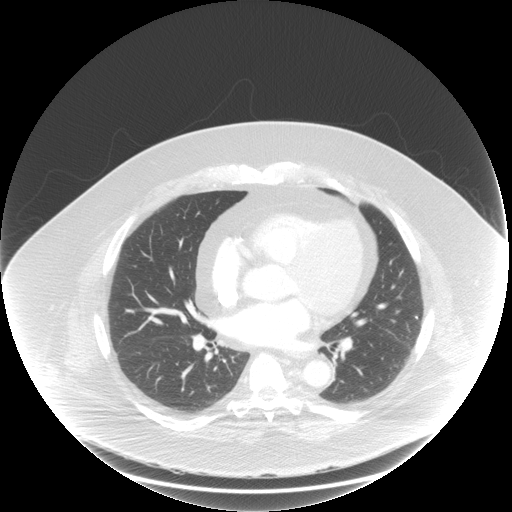
Axial chest CT slice 71 of 143 (counted from the lowest slice); tube voltage 120 kVp, convolution kernel STANDARD; slices 2.50 mm thick, image width 500 mm.
No nodule 3 mm or larger was outlined here by any reader.